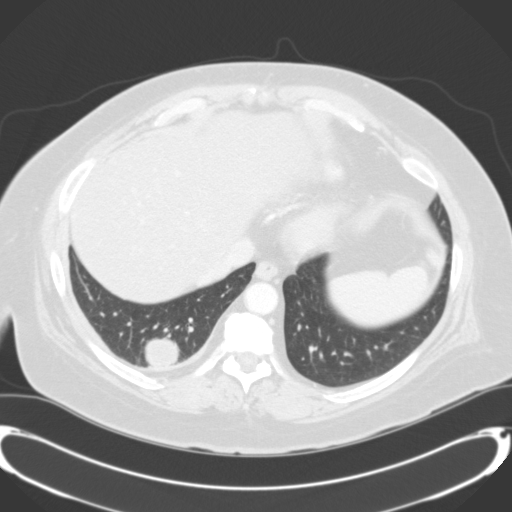
Chest CT, axial plane, 120 kVp, kernel B31f. Slice 56/124 from the bottom of the scan; thickness 3.00 mm; image width 391 mm.
Pulmonary nodule at left=144, top=336, right=180, bottom=367 (box = the union of the readers' outlines on this slice), outlined by three of the four readers; median longest diameter on this slice 29.1 mm (readers' outlines 27.8–29.1 mm). Ratings, median across the readers with their spread, for the whole nodule: texture 5/5 (solid) at the median of three readers, spread 4/5 to 5/5 (solid); margin 5/5 (circumscribed) at the median of three readers, spread 4/5 to 5/5 (circumscribed); sphericity 4/5 from all three readers; calcification absent from all three readers; internal structure soft tissue, all three readers agreeing; subtlety 5/5, all three readers agreeing; malignancy likelihood 3/5 at the median of three readers, spread 3–5. Scale key (1–5): texture non-solid→solid, margin indistinct→circumscribed, sphericity linear→round, subtlety extremely subtle→obvious, malignancy likelihood highly unlikely→highly suspicious of cancer. Box edges are in pixels from the top-left corner of the image.